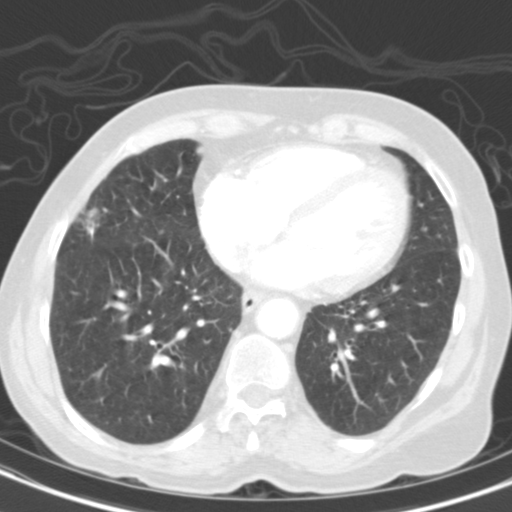
Slice 55/117 of a chest CT, counting up from the lowest; image width 290 mm, slice thickness 3.00 mm. Pulmonary nodule, outlined by all four readers. Box on this slice left=79, top=207, right=100, bottom=243, the union of the readers' outlines on this slice; median longest diameter on this slice 15.4 mm (readers' outlines 15.2–20.7 mm). Median ratings and the readers' spread, for the whole nodule: texture 4.5/5 at the median of four readers, spread 3/5 (part-solid) to 5/5 (solid); margin 4.5/5 at the median of four readers, spread 3/5 to 5/5 (circumscribed); median sphericity 3.5/5 (readers ranged 3/5 (ovoid) to 5/5 (round)); calcification absent, all four readers agreeing; internal structure soft tissue from all four readers; subtlety 5/5, all four readers agreeing; malignancy likelihood 5/5 at the median of four readers, spread 4–5. Scale key (1–5): texture non-solid→solid, margin indistinct→circumscribed, sphericity linear→round, subtlety extremely subtle→obvious, malignancy likelihood highly unlikely→highly suspicious of cancer. Box edges are in pixels from the top-left corner of the image.
Acquired at 130 kVp and reconstructed with the B31s kernel.